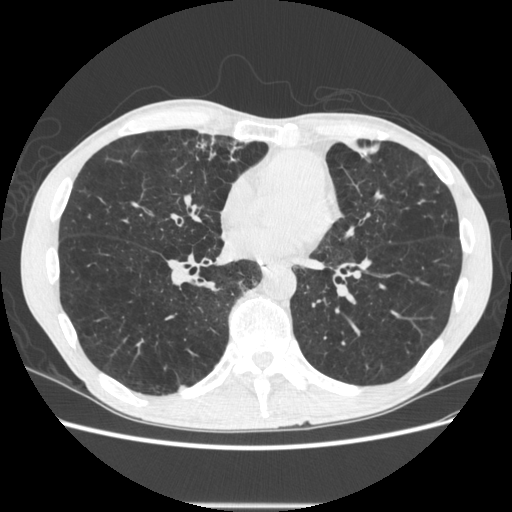
Axial chest CT slice 266 of 605 (counted from the lowest slice); tube voltage 120 kVp, convolution kernel STANDARD; slices 1.25 mm thick, image width 360 mm.
Pulmonary nodule outlined by two of the four readers; box left=177, top=385, right=187, bottom=392 (the union of the readers' outlines on this slice); longest diameter on this slice 7.0–8.2 mm across the two outlines. The readers' ratings, as ranges where they differ, for the whole nodule: texture 5/5 (solid) from both readers; margin 5/5 (circumscribed) from both readers; sphericity from 3/5 (ovoid) to 4/5 across the two readers; calcification absent from both readers; internal structure soft tissue from both readers; subtlety 4/5 from both readers; malignancy likelihood 3/5 from both readers. Scale key (1–5): texture non-solid→solid, margin indistinct→circumscribed, sphericity linear→round, subtlety extremely subtle→obvious, malignancy likelihood highly unlikely→highly suspicious of cancer. Box edges are in pixels from the top-left corner of the image.